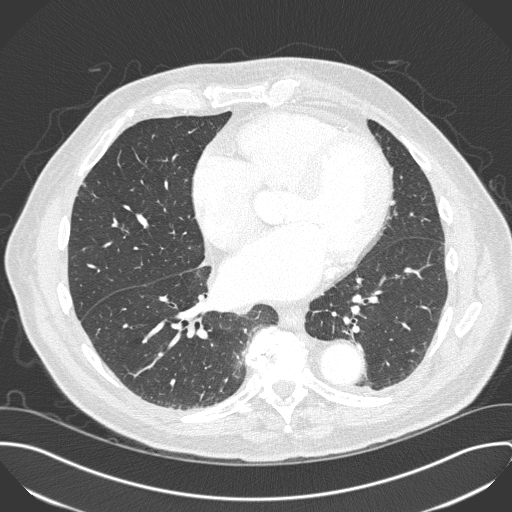
Axial chest CT slice 136 of 330 (counted from the lowest slice); tube voltage 120 kVp, convolution kernel B45f; slices 1.00 mm thick, image width 390 mm.
Pulmonary nodule at left=81, top=183, right=86, bottom=187 (box = the one reader's outline on this slice), outlined by two of the four readers, one of them on this slice; longest diameter on this slice 4.4 mm. The readers' prevailing ratings and who disagreed, for the whole nodule: texture 5/5 (solid), both readers agreeing; margin split among the readers: 4/5 (one), 5/5 (circumscribed) (one); sphericity split among the readers: 3/5 (ovoid) (one), 4/5 (one); calcification absent from both readers; internal structure soft tissue from both readers; subtlety split among the readers: 3/5 (one), 4/5 (one); malignancy likelihood split among the readers: 2/5 (one), 3/5 (one). Scale key (1–5): texture non-solid→solid, margin indistinct→circumscribed, sphericity linear→round, subtlety extremely subtle→obvious, malignancy likelihood highly unlikely→highly suspicious of cancer. Box edges are in pixels from the top-left corner of the image.